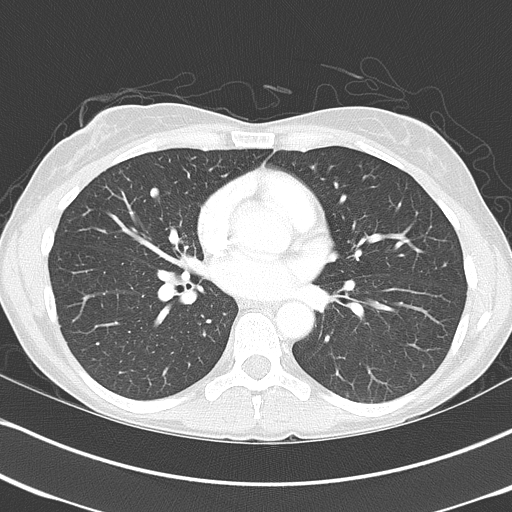
Axial slice 203 of 368 of a chest CT (slice 1 is the lowest), reconstructed with the B70f kernel at 120 kVp; 2.00 mm slice thickness and 319 mm image width.
Pulmonary nodule, outlined by all four readers. Box on this slice left=150, top=188, right=160, bottom=203, the union of the readers' outlines on this slice; longest diameter on this slice 7.6 mm on average over the four outlines (6.4–9.9 mm). Ratings, by the readers' most common answer with dissent counted, for the whole nodule: texture 5/5 (solid) by three of four readers; the rest gave 4/5 (one); margin 5/5 (circumscribed) by two of four readers; the rest gave 3/5 (one), 4/5 (one); sphericity split among the readers: 2/5 (two), 3/5 (ovoid) (two); calcification absent by two of four readers, non-central calcification (one), solid calcification (one); internal structure soft tissue, all four readers agreeing; subtlety 5/5 from all four readers; malignancy likelihood 4/5 by two of four readers; the rest gave 2/5 (one), 3/5 (one). Scale key (1–5): texture non-solid→solid, margin indistinct→circumscribed, sphericity linear→round, subtlety extremely subtle→obvious, malignancy likelihood highly unlikely→highly suspicious of cancer. Box edges are in pixels from the top-left corner of the image.